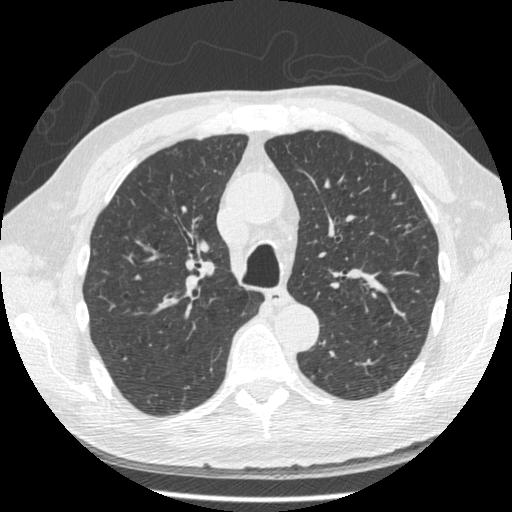
Chest CT, axial plane, 120 kVp, kernel STANDARD. Slice 326/481 from the bottom of the scan; thickness 1.25 mm; image width 340 mm.
Pulmonary nodule, outlined by one of the four readers. Box on this slice left=390, top=192, right=397, bottom=198, that reader's outline on this slice; longest diameter on this slice 5.7 mm. That reader's ratings, for the whole nodule: texture 5/5 (solid); margin 5/5 (circumscribed); sphericity 4/5; calcification absent; internal structure soft tissue; subtlety 4/5; malignancy likelihood 3/5. Scale key (1–5): texture non-solid→solid, margin indistinct→circumscribed, sphericity linear→round, subtlety extremely subtle→obvious, malignancy likelihood highly unlikely→highly suspicious of cancer. Box edges are in pixels from the top-left corner of the image.